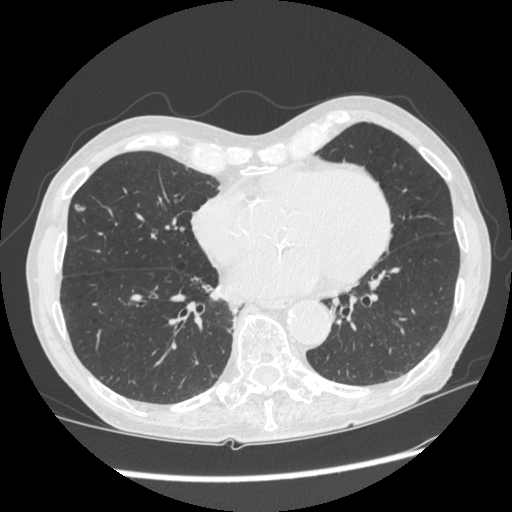
Chest CT, axial plane, 120 kVp, kernel STANDARD. Slice 110/301 from the bottom of the scan; thickness 1.25 mm; image width 350 mm.
Pulmonary nodule at left=74, top=203, right=86, bottom=212 (box = the union of the readers' outlines on this slice), outlined by all four readers; longest diameter on this slice 7.6–8.6 mm across the four outlines. Ratings across the readers, for the whole nodule: texture from 3/5 (part-solid) to 5/5 (solid) across the four readers; margin from 2/5 to 5/5 (circumscribed) across the four readers; sphericity from 2/5 to 4/5 across the four readers; calcification absent from all four readers; internal structure soft tissue, all four readers agreeing; subtlety 3–4/5 (the readers disagree); malignancy likelihood 2–3/5 (the readers disagree). Scale key (1–5): texture non-solid→solid, margin indistinct→circumscribed, sphericity linear→round, subtlety extremely subtle→obvious, malignancy likelihood highly unlikely→highly suspicious of cancer. Box edges are in pixels from the top-left corner of the image.